Chest CT, axial plane, 120 kVp, kernel STANDARD. Slice 67/163 from the bottom of the scan; thickness 2.50 mm; image width 300 mm.
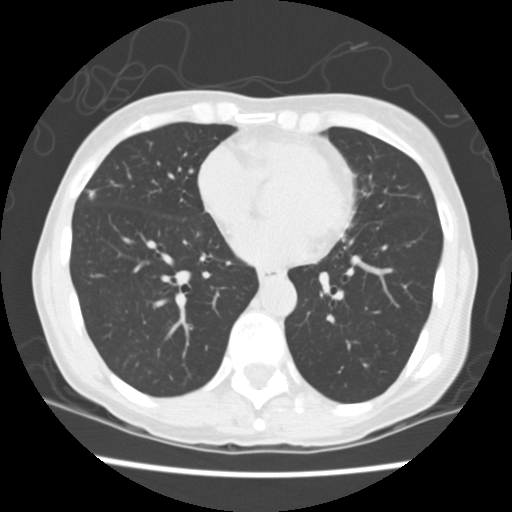
Pulmonary nodule at left=85, top=189, right=96, bottom=201 (box = the union of the readers' outlines on this slice), outlined by three of the four readers; median longest diameter on this slice 7.2 mm (readers' outlines 6.0–7.3 mm). Median ratings and the readers' spread, for the whole nodule: median texture 3/5 (part-solid) (readers ranged 2/5 to 5/5 (solid)); median margin 5/5 (circumscribed) (readers ranged 2/5 to 5/5 (circumscribed)); sphericity 3/5 (ovoid), all three readers agreeing; calcification absent from all three readers; internal structure soft tissue from all three readers; median subtlety 3/5 (readers ranged 2–5); malignancy likelihood 3/5 at the median of three readers, spread 2–4. Scale key (1–5): texture non-solid→solid, margin indistinct→circumscribed, sphericity linear→round, subtlety extremely subtle→obvious, malignancy likelihood highly unlikely→highly suspicious of cancer. Box edges are in pixels from the top-left corner of the image.